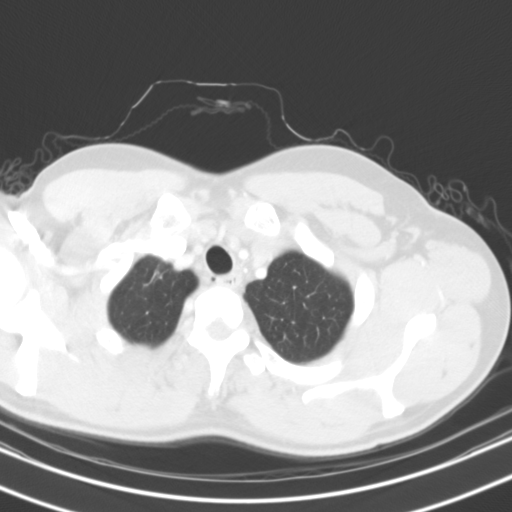
Slice 104/123 of a chest CT, counting up from the lowest; image width 331 mm, slice thickness 3.00 mm. Pulmonary nodule at left=144, top=269, right=162, bottom=286 (box = that reader's outline on this slice), outlined by one of the four readers; longest diameter on this slice 14.2 mm. That reader's ratings, for the whole nodule: texture 5/5 (solid); margin 3/5; sphericity 5/5 (round); calcification absent; internal structure soft tissue; subtlety 3/5; malignancy likelihood 2/5. Scale key (1–5): texture non-solid→solid, margin indistinct→circumscribed, sphericity linear→round, subtlety extremely subtle→obvious, malignancy likelihood highly unlikely→highly suspicious of cancer. Box edges are in pixels from the top-left corner of the image.
Scan settings: 130 kVp, B31s reconstruction kernel.